Chest CT, axial plane, 120 kVp, kernel BONE. Slice 71/264 from the bottom of the scan; thickness 1.25 mm; image width 360 mm.
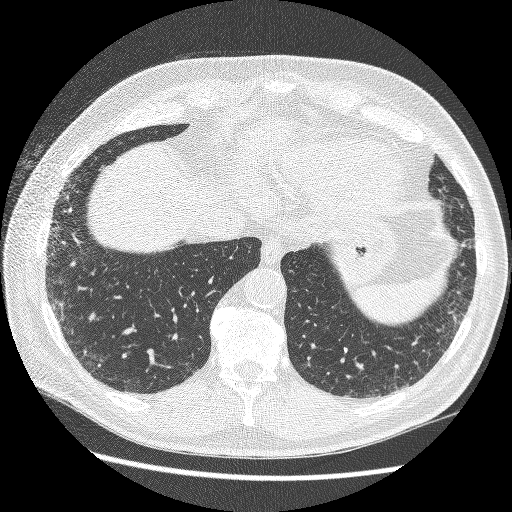
Two pulmonary nodules on this slice, listed from the image's left to its right. (1) Pulmonary nodule at left=68, top=206, right=73, bottom=213 (box = the union of the readers' outlines on this slice), outlined by all four readers; median longest diameter on this slice 4.4 mm (readers' outlines 4.1–4.7 mm). Ratings, median across the readers with their spread, for the whole nodule: texture 5/5 (solid), all four readers agreeing; median margin 5/5 (circumscribed) (readers ranged 4/5 to 5/5 (circumscribed)); sphericity 3/5 (ovoid) at the median of four readers, spread 2/5 to 5/5 (round); calcification: solid calcification (three), absent (one); internal structure soft tissue from all four readers; subtlety 3/5 at the median of four readers, spread 1–5; malignancy likelihood 1/5, all four readers agreeing. (2) Pulmonary nodule outlined by three of the four readers; box left=343, top=347, right=348, bottom=353 (the union of the readers' outlines on this slice); the three outlines give a longest diameter on this slice between 3.8 and 5.1 mm. Ratings across the readers, for the whole nodule: texture 5/5 (solid), all three readers agreeing; margin 5/5 (circumscribed) from all three readers; sphericity from 2/5 to 4/5 across the three readers; calcification solid calcification from all three readers; internal structure soft tissue, all three readers agreeing; subtlety rated between 1 and 3 out of 5 by the three readers; malignancy likelihood 1/5, all three readers agreeing. Scale key (1–5): texture non-solid→solid, margin indistinct→circumscribed, sphericity linear→round, subtlety extremely subtle→obvious, malignancy likelihood highly unlikely→highly suspicious of cancer. Box edges are in pixels from the top-left corner of the image.